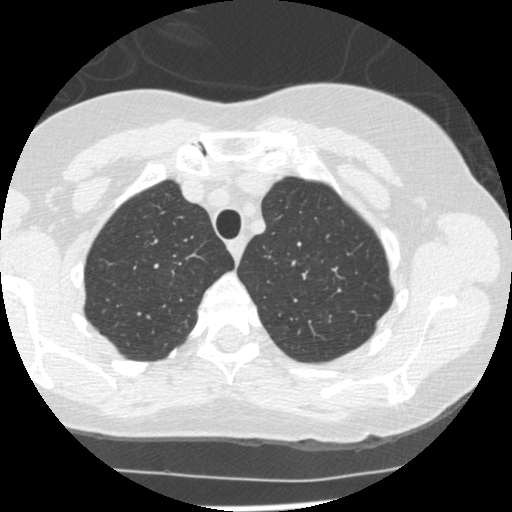
Chest CT, axial plane, 120 kVp, kernel STANDARD. Slice 377/465 from the bottom of the scan; thickness 1.25 mm; image width 300 mm.
Pulmonary nodule, outlined by two of the four readers, one of them on this slice. Box on this slice left=120, top=258, right=124, bottom=262, the one reader's outline on this slice; longest diameter on this slice 3.3 mm. Median ratings and the readers' spread, for the whole nodule: texture 2/5 at the median of two readers, spread 1/5 (non-solid) to 3/5 (part-solid); margin 2.5/5 at the median of two readers, spread 1/5 (indistinct) to 4/5; sphericity 3.5/5 at the median of two readers, spread 3/5 (ovoid) to 4/5; calcification absent from both readers; internal structure soft tissue from both readers; median subtlety 4/5 (readers ranged 3–5); malignancy likelihood 3/5 from both readers. Scale key (1–5): texture non-solid→solid, margin indistinct→circumscribed, sphericity linear→round, subtlety extremely subtle→obvious, malignancy likelihood highly unlikely→highly suspicious of cancer. Box edges are in pixels from the top-left corner of the image.